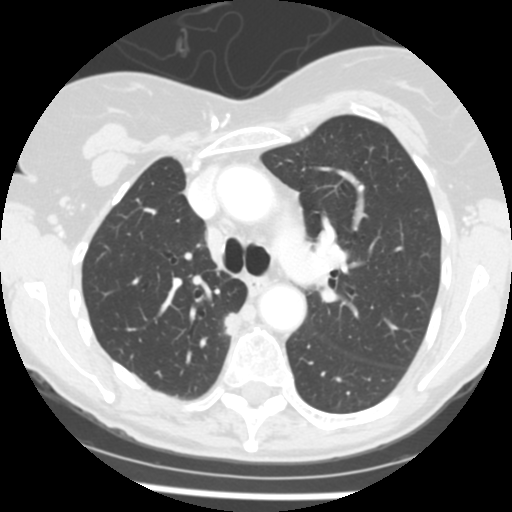
Slice 164/245 of a chest CT, counting up from the lowest; image width 280 mm, slice thickness 2.50 mm. Pulmonary nodule, outlined by all four readers. Box on this slice left=223, top=312, right=239, bottom=338, the union of the readers' outlines on this slice; median longest diameter on this slice 13.4 mm (readers' outlines 11.8–14.0 mm). Median ratings and the readers' spread, for the whole nodule: texture 5/5 (solid), all four readers agreeing; margin 4/5 at the median of four readers, spread 3/5 to 5/5 (circumscribed); sphericity 3.5/5 at the median of four readers, spread 2/5 to 5/5 (round); calcification absent from all four readers; internal structure soft tissue, all four readers agreeing; median subtlety 4/5 (readers ranged 4–5); median malignancy likelihood 4/5 (readers ranged 3–5). Scale key (1–5): texture non-solid→solid, margin indistinct→circumscribed, sphericity linear→round, subtlety extremely subtle→obvious, malignancy likelihood highly unlikely→highly suspicious of cancer. Box edges are in pixels from the top-left corner of the image.
Acquired at 120 kVp and reconstructed with the STANDARD kernel.